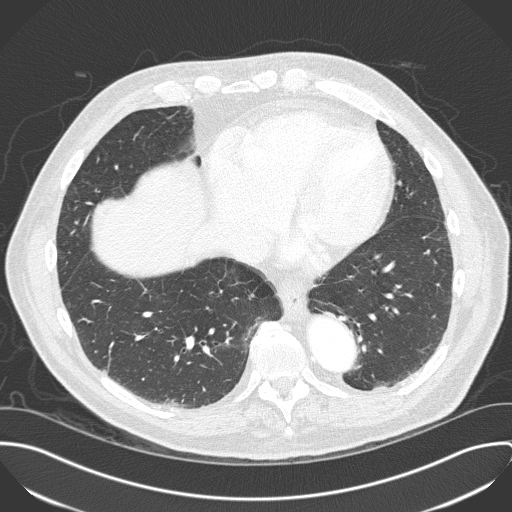
Axial slice 112 of 330 of a chest CT (slice 1 is the lowest), reconstructed with the B45f kernel at 120 kVp; 1.00 mm slice thickness and 390 mm image width.
Pulmonary nodule, outlined by two of the four readers, one of them on this slice. Box on this slice left=102, top=369, right=109, bottom=375, the one reader's outline on this slice; longest diameter on this slice 6.1 mm. The readers' prevailing ratings and who disagreed, for the whole nodule: texture split among the readers: 4/5 (one), 5/5 (solid) (one); margin split among the readers: 4/5 (one), 5/5 (circumscribed) (one); sphericity split among the readers: 3/5 (ovoid) (one), 4/5 (one); calcification absent, both readers agreeing; internal structure soft tissue from both readers; subtlety split among the readers: 3/5 (one), 4/5 (one); malignancy likelihood split among the readers: 2/5 (one), 3/5 (one). Scale key (1–5): texture non-solid→solid, margin indistinct→circumscribed, sphericity linear→round, subtlety extremely subtle→obvious, malignancy likelihood highly unlikely→highly suspicious of cancer. Box edges are in pixels from the top-left corner of the image.